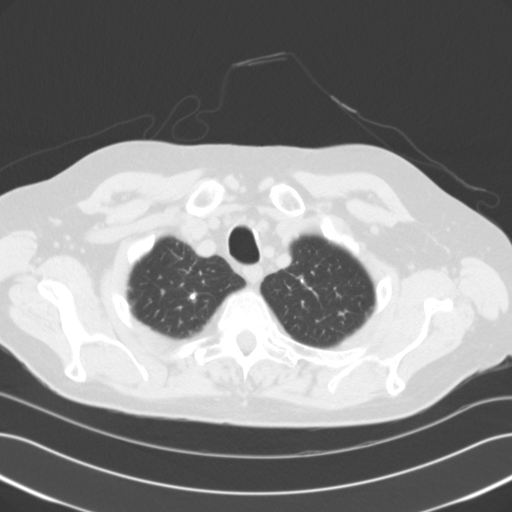
Axial chest CT slice 105 of 118 (counted from the lowest slice); tube voltage 120 kVp, convolution kernel B31f; slices 3.00 mm thick, image width 362 mm.
Pulmonary nodule, outlined by three of the four readers. Box on this slice left=189, top=292, right=197, bottom=300, the union of the readers' outlines on this slice; median longest diameter on this slice 4.1 mm (readers' outlines 3.0–6.3 mm). Ratings, median across the readers with their spread, for the whole nodule: median texture 5/5 (solid) (readers ranged 3/5 (part-solid) to 5/5 (solid)); margin 4/5 from all three readers; sphericity 4/5, all three readers agreeing; calcification: central calcification (two), solid calcification (one); internal structure soft tissue, all three readers agreeing; median subtlety 5/5 (readers ranged 3–5); malignancy likelihood 1/5, all three readers agreeing. Scale key (1–5): texture non-solid→solid, margin indistinct→circumscribed, sphericity linear→round, subtlety extremely subtle→obvious, malignancy likelihood highly unlikely→highly suspicious of cancer. Box edges are in pixels from the top-left corner of the image.